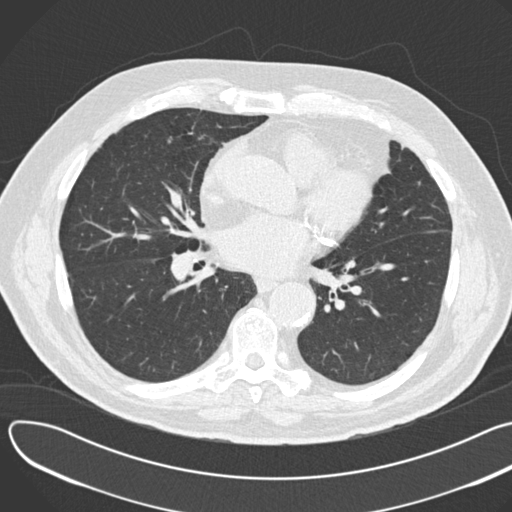
Chest CT, axial plane, 120 kVp, kernel B30f. Slice 93/190 from the bottom of the scan; thickness 2.00 mm; image width 380 mm.
No nodule of 3 mm or larger was outlined by any of the four readers on this slice.